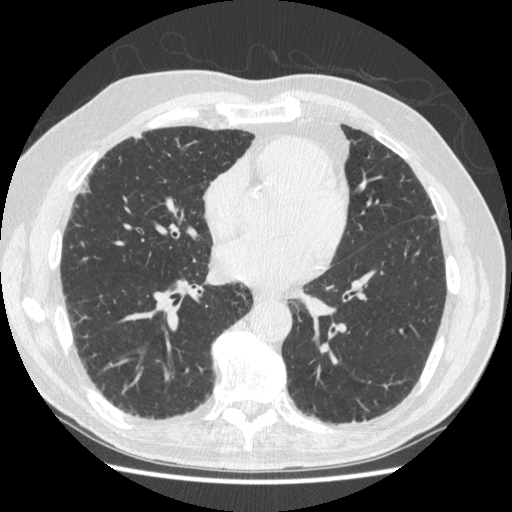
Axial chest CT slice 225 of 497 (counted from the lowest slice); tube voltage 120 kVp, convolution kernel STANDARD; slices 1.25 mm thick, image width 360 mm.
Pulmonary nodule, outlined by all four readers, one of them on this slice. Box on this slice left=130, top=132, right=142, bottom=143, the one reader's outline on this slice; longest diameter on this slice 9.2 mm. The readers' prevailing ratings and who disagreed, for the whole nodule: texture 5/5 (solid) by three of four readers; the rest gave 1/5 (non-solid) (one); margin 3/5 by two of four readers; the rest gave 2/5 (one), 4/5 (one); sphericity 3/5 (ovoid) by two of four readers; the rest gave 4/5 (one), 5/5 (round) (one); calcification absent, all four readers agreeing; internal structure soft tissue, all four readers agreeing; subtlety 4/5 by two of four readers; the rest gave 1/5 (one), 5/5 (one); malignancy likelihood 3/5 by two of four readers; the rest gave 2/5 (one), 4/5 (one). Scale key (1–5): texture non-solid→solid, margin indistinct→circumscribed, sphericity linear→round, subtlety extremely subtle→obvious, malignancy likelihood highly unlikely→highly suspicious of cancer. Box edges are in pixels from the top-left corner of the image.